Axial chest CT slice 248 of 426 (counted from the lowest slice); tube voltage 120 kVp, convolution kernel STANDARD; slices 1.25 mm thick, image width 380 mm.
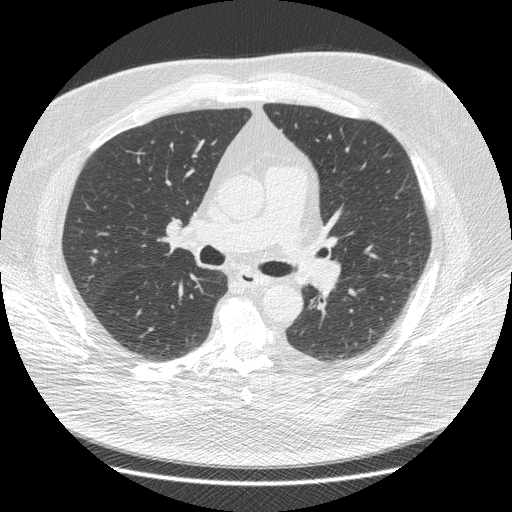
This slice carries no reader outline of a nodule 3 mm or larger.